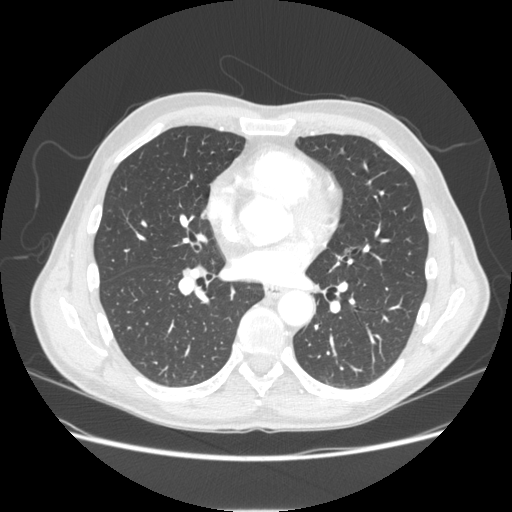
One axial slice (117 of 253, counting up from the lowest) of a chest CT acquired at 120 kVp with the STANDARD kernel; the image is 380 mm wide and the slice is 1.25 mm thick.
Pulmonary nodule, outlined by all four readers, three of them on this slice. Box on this slice left=200, top=210, right=208, bottom=218, the union of the readers' outlines on this slice; the three outlines give a longest diameter on this slice between 4.0 and 6.6 mm. Ratings across the readers, for the whole nodule: texture 5/5 (solid) from all four readers; margin 5/5 (circumscribed) from all four readers; sphericity from 3/5 (ovoid) to 5/5 (round) across the four readers; calcification absent from all four readers; internal structure soft tissue, all four readers agreeing; subtlety 3–5/5 (the readers disagree); malignancy likelihood rated between 2 and 4 out of 5 by the four readers. Scale key (1–5): texture non-solid→solid, margin indistinct→circumscribed, sphericity linear→round, subtlety extremely subtle→obvious, malignancy likelihood highly unlikely→highly suspicious of cancer. Box edges are in pixels from the top-left corner of the image.